Chest CT, axial plane, 120 kVp, kernel STANDARD. Slice 217/301 from the bottom of the scan; thickness 1.25 mm; image width 385 mm.
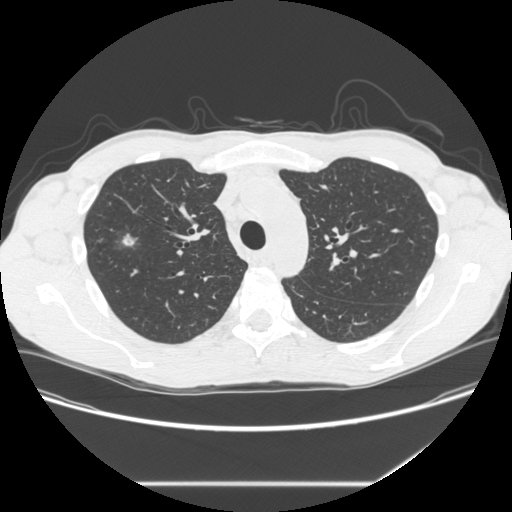
Pulmonary nodule, outlined by all four readers. Box on this slice left=121, top=233, right=139, bottom=247, the union of the readers' outlines on this slice; median longest diameter on this slice 9.8 mm (readers' outlines 9.2–14.3 mm). Median ratings and the readers' spread, for the whole nodule: texture 4.5/5 at the median of four readers, spread 3/5 (part-solid) to 5/5 (solid); margin 2/5 at the median of four readers, spread 1/5 (indistinct) to 4/5; median sphericity 4/5 (readers ranged 2/5 to 4/5); calcification absent from all four readers; internal structure split among the readers: soft tissue (two), air (two); subtlety 5/5 from all four readers; median malignancy likelihood 4.5/5 (readers ranged 4–5). Scale key (1–5): texture non-solid→solid, margin indistinct→circumscribed, sphericity linear→round, subtlety extremely subtle→obvious, malignancy likelihood highly unlikely→highly suspicious of cancer. Box edges are in pixels from the top-left corner of the image.